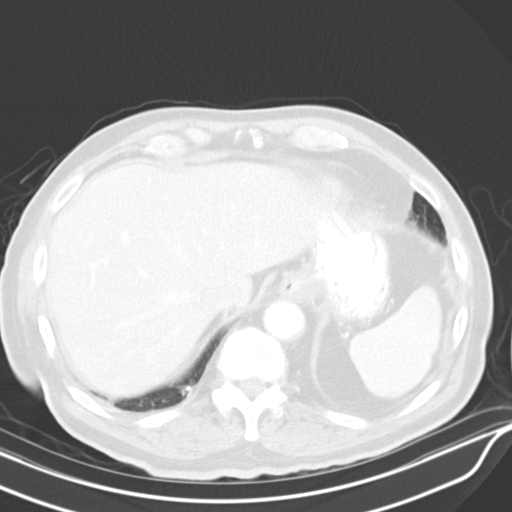
Chest CT, axial plane, 130 kVp, kernel B30s. Slice 193/319 from the bottom of the scan; thickness 4.00 mm; image width 373 mm.
Pulmonary nodule, outlined by one of the four readers. Box on this slice left=186, top=386, right=191, bottom=390, that reader's outline on this slice; longest diameter on this slice 4.2 mm. Ratings by that reader, for the whole nodule: texture 5/5 (solid); margin 4/5; sphericity 5/5 (round); calcification solid calcification; internal structure soft tissue; subtlety 5/5; malignancy likelihood 1/5. Scale key (1–5): texture non-solid→solid, margin indistinct→circumscribed, sphericity linear→round, subtlety extremely subtle→obvious, malignancy likelihood highly unlikely→highly suspicious of cancer. Box edges are in pixels from the top-left corner of the image.